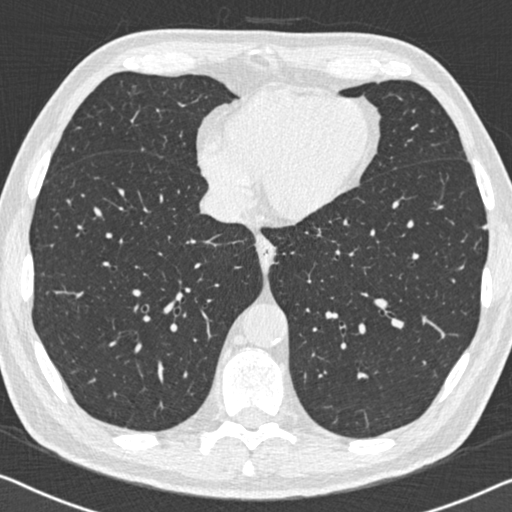
Slice 219/558 of a chest CT, counting up from the lowest; image width 332 mm, slice thickness 0.75 mm. Pulmonary nodule at left=482, top=224, right=488, bottom=230 (box = the union of the readers' outlines on this slice), outlined by two of the four readers; median longest diameter on this slice 4.3 mm (readers' outlines 4.2–4.3 mm). Ratings, median across the readers with their spread, for the whole nodule: median texture 4.5/5 (readers ranged 4/5 to 5/5 (solid)); margin 4/5 from both readers; median sphericity 4.5/5 (readers ranged 4/5 to 5/5 (round)); calcification absent, both readers agreeing; internal structure soft tissue from both readers; subtlety 4/5 at the median of two readers, spread 3–5; malignancy likelihood 2.5/5 at the median of two readers, spread 2–3. Scale key (1–5): texture non-solid→solid, margin indistinct→circumscribed, sphericity linear→round, subtlety extremely subtle→obvious, malignancy likelihood highly unlikely→highly suspicious of cancer. Box edges are in pixels from the top-left corner of the image.
Acquired at 120 kVp and reconstructed with the B30f kernel.